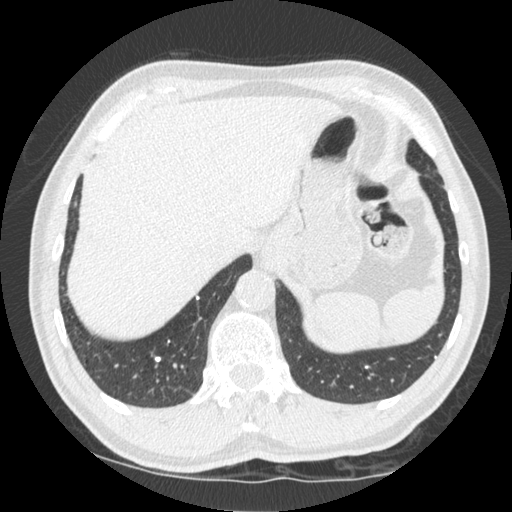
Chest CT, axial plane, 120 kVp, kernel STANDARD. Slice 92/535 from the bottom of the scan; thickness 1.25 mm; image width 340 mm.
Pulmonary nodule at left=153, top=356, right=161, bottom=362 (box = the union of the readers' outlines on this slice), outlined by all four readers; longest diameter on this slice 4.9 mm on average over the four outlines (3.8–6.3 mm). The readers' prevailing ratings and who disagreed, for the whole nodule: texture 5/5 (solid), all four readers agreeing; margin 5/5 (circumscribed), all four readers agreeing; sphericity split among the readers: 4/5 (two), 5/5 (round) (two); calcification solid calcification from all four readers; internal structure soft tissue from all four readers; most readers (three of four) put subtlety at 5/5, others 4/5 (one); malignancy likelihood 1/5, all four readers agreeing. Scale key (1–5): texture non-solid→solid, margin indistinct→circumscribed, sphericity linear→round, subtlety extremely subtle→obvious, malignancy likelihood highly unlikely→highly suspicious of cancer. Box edges are in pixels from the top-left corner of the image.